One axial slice (311 of 417, counting up from the lowest) of a chest CT acquired at 120 kVp with the STANDARD kernel; the image is 360 mm wide and the slice is 1.25 mm thick.
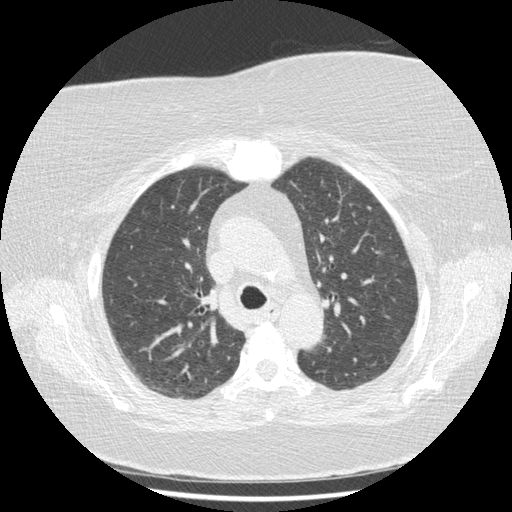
Pulmonary nodule outlined by one of the four readers; box left=367, top=206, right=371, bottom=210 (that reader's outline on this slice); longest diameter on this slice 3.5 mm. Ratings by that reader, for the whole nodule: texture 5/5 (solid); margin 5/5 (circumscribed); sphericity 5/5 (round); calcification absent; internal structure soft tissue; subtlety 5/5; malignancy likelihood 3/5. Scale key (1–5): texture non-solid→solid, margin indistinct→circumscribed, sphericity linear→round, subtlety extremely subtle→obvious, malignancy likelihood highly unlikely→highly suspicious of cancer. Box edges are in pixels from the top-left corner of the image.